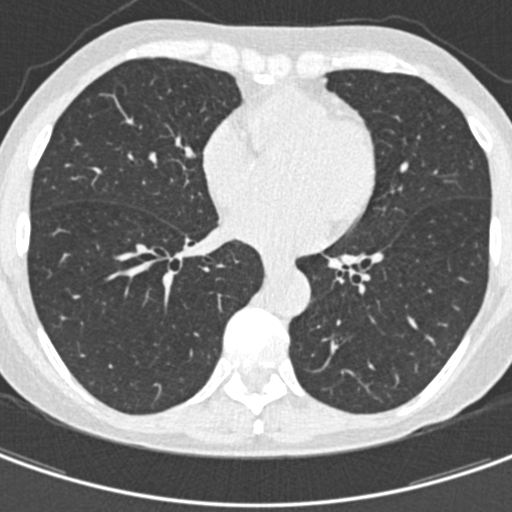
One axial slice (195 of 429, counting up from the lowest) of a chest CT acquired at 120 kVp with the B30f kernel; the image is 275 mm wide and the slice is 0.75 mm thick.
None of the four readers outlined a nodule of 3 mm or more on this slice.